Chest CT, axial plane, 120 kVp, kernel B45f. Slice 267/326 from the bottom of the scan; thickness 1.00 mm; image width 330 mm.
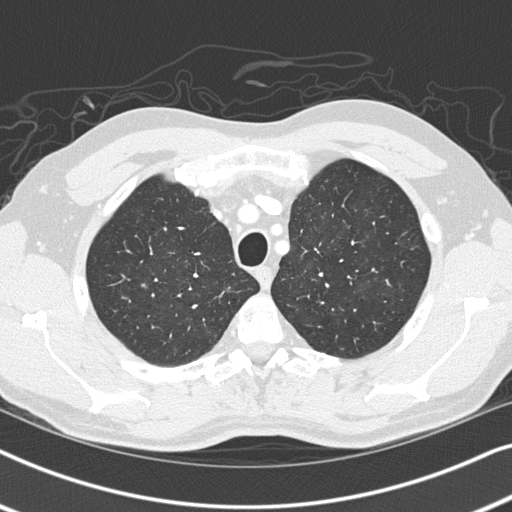
Pulmonary nodule, outlined by all four readers, two of them on this slice. Box on this slice left=224, top=286, right=230, bottom=294, the union of the readers' outlines on this slice; longest diameter on this slice 3.8–5.8 mm across the two outlines. The readers' ratings, as ranges where they differ, for the whole nodule: texture from 1/5 (non-solid) to 3/5 (part-solid) across the four readers; margin from 2/5 to 5/5 (circumscribed) across the four readers; sphericity from 4/5 to 5/5 (round) across the four readers; calcification absent, all four readers agreeing; internal structure soft tissue from all four readers; subtlety rated between 1 and 4 out of 5 by the four readers; malignancy likelihood from 2/5 to 3/5 across the four readers. Scale key (1–5): texture non-solid→solid, margin indistinct→circumscribed, sphericity linear→round, subtlety extremely subtle→obvious, malignancy likelihood highly unlikely→highly suspicious of cancer. Box edges are in pixels from the top-left corner of the image.